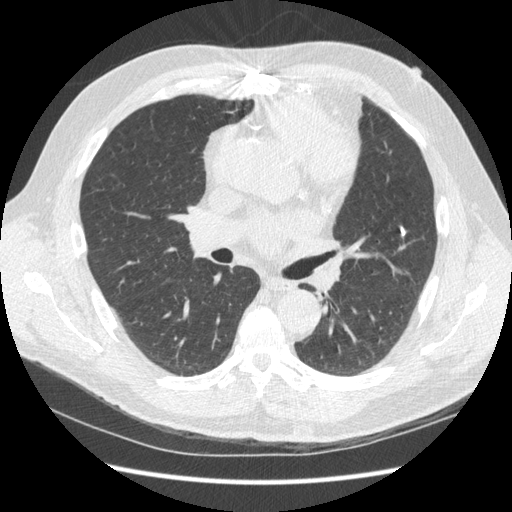
One axial slice (176 of 369, counting up from the lowest) of a chest CT acquired at 120 kVp with the STANDARD kernel; the image is 360 mm wide and the slice is 1.25 mm thick.
Pulmonary nodule outlined by one of the four readers; box left=400, top=226, right=406, bottom=236 (that reader's outline on this slice); longest diameter on this slice 7.6 mm. That reader's ratings, for the whole nodule: texture 5/5 (solid); margin 5/5 (circumscribed); sphericity 3/5 (ovoid); calcification solid calcification; internal structure soft tissue; subtlety 5/5; malignancy likelihood 1/5. Scale key (1–5): texture non-solid→solid, margin indistinct→circumscribed, sphericity linear→round, subtlety extremely subtle→obvious, malignancy likelihood highly unlikely→highly suspicious of cancer. Box edges are in pixels from the top-left corner of the image.